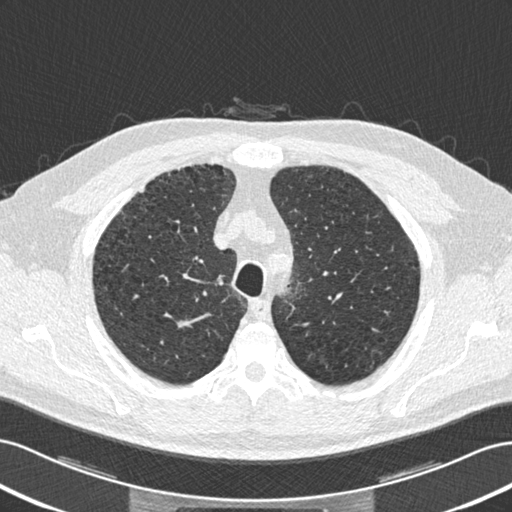
Chest CT, axial plane, 120 kVp, kernel B30f. Slice 413/506 from the bottom of the scan; thickness 0.75 mm; image width 358 mm.
Pulmonary nodule at left=139, top=187, right=145, bottom=193 (box = the union of the readers' outlines on this slice), outlined by two of the four readers; longest diameter on this slice 5.4 mm on average over the two outlines (4.9–5.9 mm). The readers' prevailing ratings and who disagreed, for the whole nodule: texture 5/5 (solid) from both readers; margin 4/5 from both readers; sphericity split among the readers: 3/5 (ovoid) (one), 4/5 (one); calcification absent, both readers agreeing; internal structure soft tissue from both readers; subtlety split among the readers: 2/5 (one), 4/5 (one); malignancy likelihood split among the readers: 1/5 (one), 3/5 (one). Scale key (1–5): texture non-solid→solid, margin indistinct→circumscribed, sphericity linear→round, subtlety extremely subtle→obvious, malignancy likelihood highly unlikely→highly suspicious of cancer. Box edges are in pixels from the top-left corner of the image.